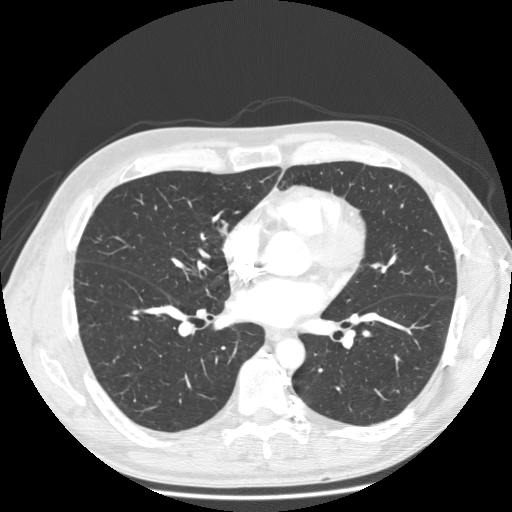
Axial chest CT slice 112 of 238 (counted from the lowest slice); 1.25 mm thick, image width 380 mm. No nodule 3 mm or larger was outlined here by any reader.
Acquired at 120 kVp and reconstructed with the STANDARD kernel.